Axial slice 409 of 519 of a chest CT (slice 1 is the lowest), reconstructed with the STANDARD kernel at 120 kVp; 1.25 mm slice thickness and 330 mm image width.
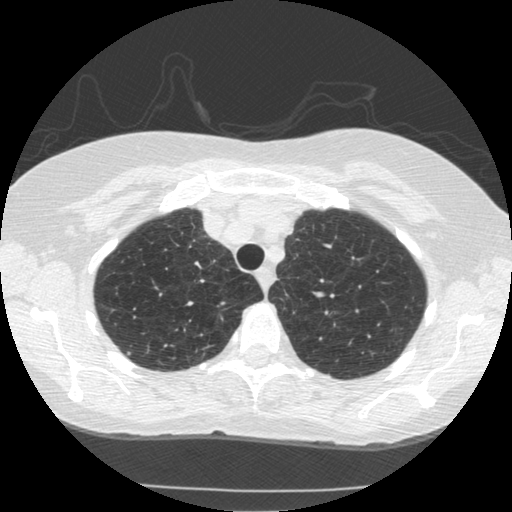
Pulmonary nodule outlined by one of the four readers; box left=126, top=351, right=131, bottom=356 (that reader's outline on this slice); longest diameter on this slice 3.6 mm. That reader's ratings, for the whole nodule: texture 5/5 (solid); margin 5/5 (circumscribed); sphericity 4/5; calcification absent; internal structure soft tissue; subtlety 5/5; malignancy likelihood 3/5. Scale key (1–5): texture non-solid→solid, margin indistinct→circumscribed, sphericity linear→round, subtlety extremely subtle→obvious, malignancy likelihood highly unlikely→highly suspicious of cancer. Box edges are in pixels from the top-left corner of the image.